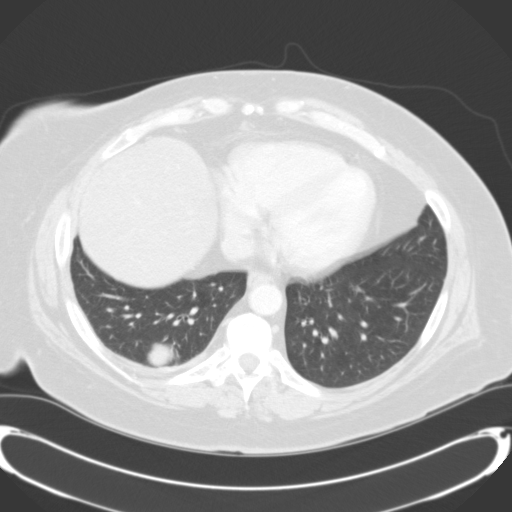
One axial slice (62 of 124, counting up from the lowest) of a chest CT acquired at 120 kVp with the B31f kernel; the image is 391 mm wide and the slice is 3.00 mm thick.
Pulmonary nodule outlined by three of the four readers; box left=147, top=342, right=175, bottom=367 (the union of the readers' outlines on this slice); median longest diameter on this slice 21.9 mm (readers' outlines 21.9–22.5 mm). Median ratings and the readers' spread, for the whole nodule: texture 5/5 (solid) at the median of three readers, spread 4/5 to 5/5 (solid); margin 5/5 (circumscribed) at the median of three readers, spread 4/5 to 5/5 (circumscribed); sphericity 4/5, all three readers agreeing; calcification absent from all three readers; internal structure soft tissue from all three readers; subtlety 5/5, all three readers agreeing; median malignancy likelihood 3/5 (readers ranged 3–5). Scale key (1–5): texture non-solid→solid, margin indistinct→circumscribed, sphericity linear→round, subtlety extremely subtle→obvious, malignancy likelihood highly unlikely→highly suspicious of cancer. Box edges are in pixels from the top-left corner of the image.